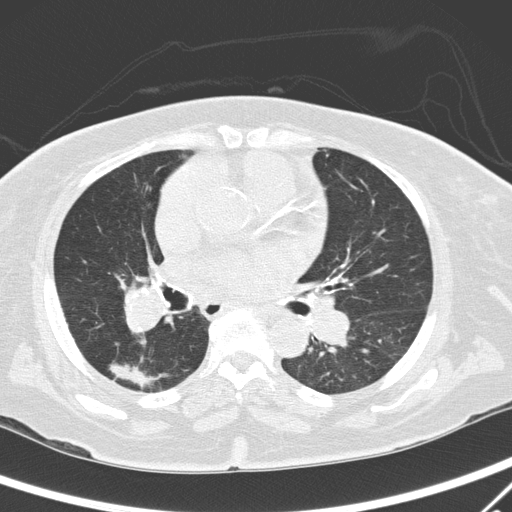
Chest CT, axial plane, 120 kVp, kernel D. Slice 162/295 from the bottom of the scan; thickness 2.00 mm; image width 349 mm.
Pulmonary nodule at left=108, top=360, right=173, bottom=391 (box = that reader's outline on this slice), outlined by one of the four readers; longest diameter on this slice 44.9 mm. Ratings by that reader, for the whole nodule: texture 4/5; margin 1/5 (indistinct); sphericity 3/5 (ovoid); calcification absent; internal structure soft tissue; subtlety 5/5; malignancy likelihood 5/5. Scale key (1–5): texture non-solid→solid, margin indistinct→circumscribed, sphericity linear→round, subtlety extremely subtle→obvious, malignancy likelihood highly unlikely→highly suspicious of cancer. Box edges are in pixels from the top-left corner of the image.